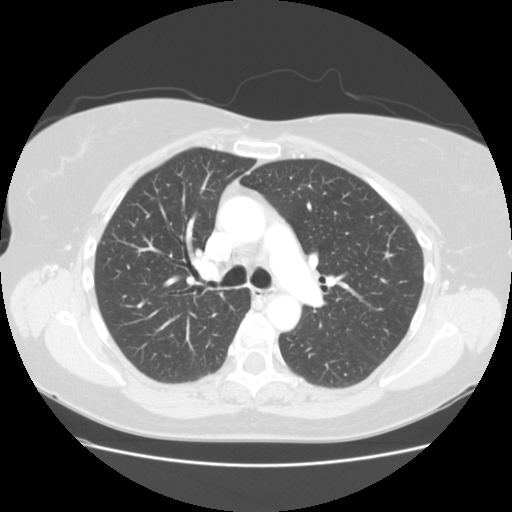
Axial slice 92 of 131 of a chest CT (slice 1 is the lowest), reconstructed with the STANDARD kernel at 120 kVp; 2.50 mm slice thickness and 360 mm image width.
No nodule 3 mm or larger was outlined here by any reader.